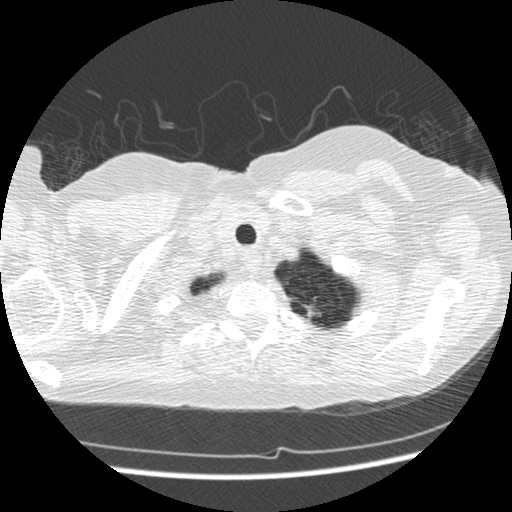
One axial slice (445 of 477, counting up from the lowest) of a chest CT acquired at 120 kVp with the STANDARD kernel; the image is 320 mm wide and the slice is 1.25 mm thick.
Pulmonary nodule, outlined by one of the four readers. Box on this slice left=301, top=296, right=321, bottom=322, that reader's outline on this slice; longest diameter on this slice 17.0 mm. Ratings by that reader, for the whole nodule: texture 5/5 (solid); margin 5/5 (circumscribed); sphericity 5/5 (round); calcification solid calcification; internal structure soft tissue; subtlety 5/5; malignancy likelihood 1/5. Scale key (1–5): texture non-solid→solid, margin indistinct→circumscribed, sphericity linear→round, subtlety extremely subtle→obvious, malignancy likelihood highly unlikely→highly suspicious of cancer. Box edges are in pixels from the top-left corner of the image.